Axial chest CT slice 67 of 290 (counted from the lowest slice); tube voltage 120 kVp, convolution kernel D; slices 1.00 mm thick, image width 339 mm.
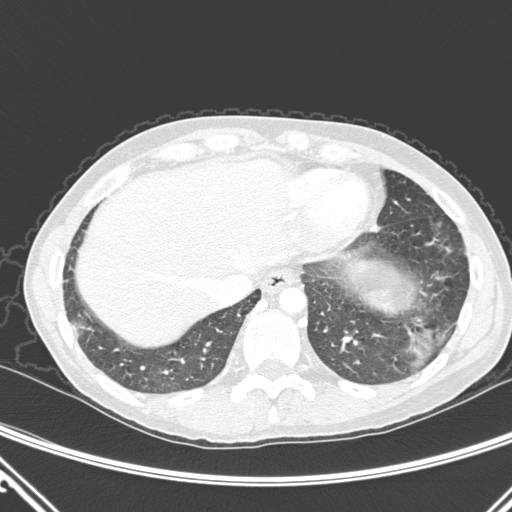
Pulmonary nodule at left=421, top=329, right=431, bottom=338 (box = the one reader's outline on this slice), outlined by two of the four readers, one of them on this slice; longest diameter on this slice 7.1 mm. Median ratings and the readers' spread, for the whole nodule: texture 5/5 (solid) from both readers; median margin 1.5/5 (readers ranged 1/5 (indistinct) to 2/5); median sphericity 3.5/5 (readers ranged 3/5 (ovoid) to 4/5); calcification absent, both readers agreeing; internal structure soft tissue from both readers; subtlety 4/5 from both readers; malignancy likelihood 3.5/5 at the median of two readers, spread 3–4. Scale key (1–5): texture non-solid→solid, margin indistinct→circumscribed, sphericity linear→round, subtlety extremely subtle→obvious, malignancy likelihood highly unlikely→highly suspicious of cancer. Box edges are in pixels from the top-left corner of the image.